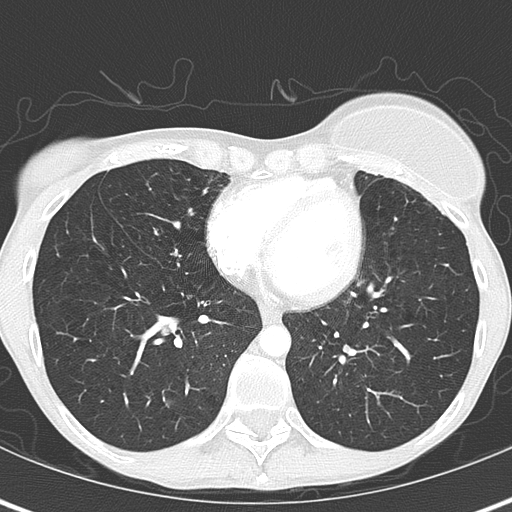
Slice 158/345 of a chest CT, counting up from the lowest; image width 277 mm, slice thickness 2.00 mm. Pulmonary nodule outlined by all four readers, one of them on this slice; box left=167, top=399, right=174, bottom=405 (the one reader's outline on this slice); longest diameter on this slice 4.4 mm. Ratings, median across the readers with their spread, for the whole nodule: texture 5/5 (solid) from all four readers; margin 5/5 (circumscribed) from all four readers; sphericity 4/5 at the median of four readers, spread 3/5 (ovoid) to 5/5 (round); calcification split among the readers: laminated calcification (two), solid calcification (two); internal structure soft tissue, all four readers agreeing; subtlety 5/5, all four readers agreeing; malignancy likelihood 1/5 from all four readers. Scale key (1–5): texture non-solid→solid, margin indistinct→circumscribed, sphericity linear→round, subtlety extremely subtle→obvious, malignancy likelihood highly unlikely→highly suspicious of cancer. Box edges are in pixels from the top-left corner of the image.
Scan settings: 120 kVp, B70f reconstruction kernel.